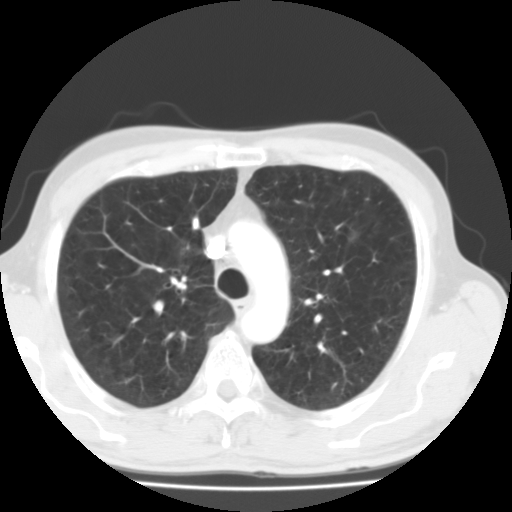
One axial slice (85 of 119, counting up from the lowest) of a chest CT acquired at 135 kVp with the FC01 kernel; the image is 328 mm wide and the slice is 3.00 mm thick.
Two pulmonary nodules are outlined on this slice; from the image's left to its right: (1) Pulmonary nodule at left=192, top=217, right=200, bottom=230 (box = the union of the readers' outlines on this slice), outlined by all four readers; longest diameter on this slice 6.7–8.9 mm across the four outlines. The readers' ratings, as ranges where they differ, for the whole nodule: texture 5/5 (solid), all four readers agreeing; margin from 4/5 to 5/5 (circumscribed) across the four readers; sphericity 3/5 (ovoid), all four readers agreeing; calcification: absent (three), solid calcification (one); internal structure soft tissue from all four readers; subtlety 2–4/5 (the readers disagree); malignancy likelihood rated between 1 and 3 out of 5 by the four readers. (2) Pulmonary nodule, outlined by all four readers, one of them on this slice. Box on this slice left=349, top=232, right=358, bottom=242, the one reader's outline on this slice; longest diameter on this slice 6.9 mm. Ratings, median across the readers with their spread, for the whole nodule: texture 5/5 (solid), all four readers agreeing; margin 5/5 (circumscribed) at the median of four readers, spread 4/5 to 5/5 (circumscribed); sphericity 4.5/5 at the median of four readers, spread 3/5 (ovoid) to 5/5 (round); calcification: absent (three), central calcification (one); internal structure soft tissue, all four readers agreeing; subtlety 5/5 at the median of four readers, spread 4–5; malignancy likelihood 3.5/5 at the median of four readers, spread 1–5. Scale key (1–5): texture non-solid→solid, margin indistinct→circumscribed, sphericity linear→round, subtlety extremely subtle→obvious, malignancy likelihood highly unlikely→highly suspicious of cancer. Box edges are in pixels from the top-left corner of the image.